Axial slice 74 of 155 of a chest CT (slice 1 is the lowest), reconstructed with the STANDARD kernel at 120 kVp; 2.50 mm slice thickness and 360 mm image width.
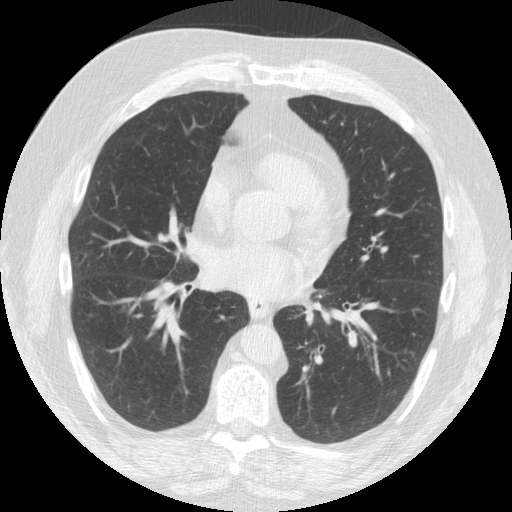
This slice carries no reader outline of a nodule 3 mm or larger.